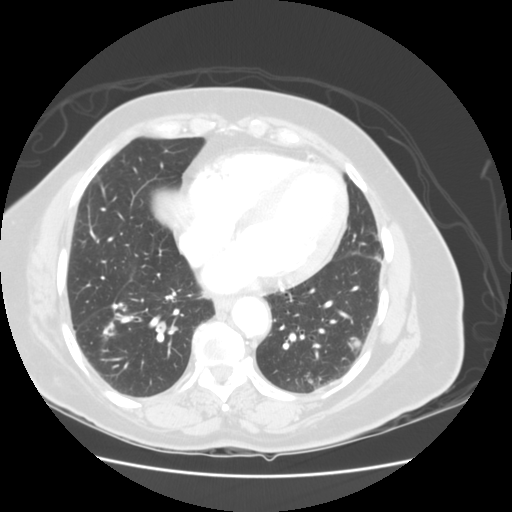
One axial slice (39 of 114, counting up from the lowest) of a chest CT acquired at 120 kVp with the STANDARD kernel; the image is 360 mm wide and the slice is 2.50 mm thick.
Pulmonary nodule at left=350, top=338, right=361, bottom=348 (box = the union of the readers' outlines on this slice), outlined by two of the four readers; median longest diameter on this slice 7.8 mm (readers' outlines 7.6–8.0 mm). Ratings, median across the readers with their spread, for the whole nodule: texture 5/5 (solid) from both readers; margin 4/5 from both readers; sphericity 3/5 (ovoid), both readers agreeing; calcification absent from both readers; internal structure soft tissue from both readers; subtlety 5/5, both readers agreeing; malignancy likelihood 5/5 from both readers. Scale key (1–5): texture non-solid→solid, margin indistinct→circumscribed, sphericity linear→round, subtlety extremely subtle→obvious, malignancy likelihood highly unlikely→highly suspicious of cancer. Box edges are in pixels from the top-left corner of the image.